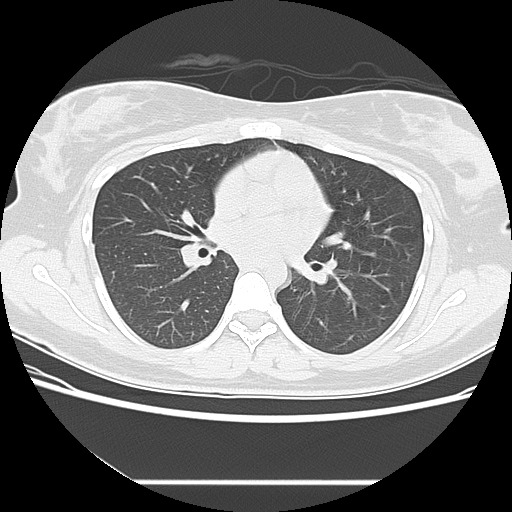
One axial slice (66 of 109, counting up from the lowest) of a chest CT acquired at 120 kVp with the LUNG kernel; the image is 340 mm wide and the slice is 2.50 mm thick.
The readers outlined no nodule of 3 mm or more on this slice.